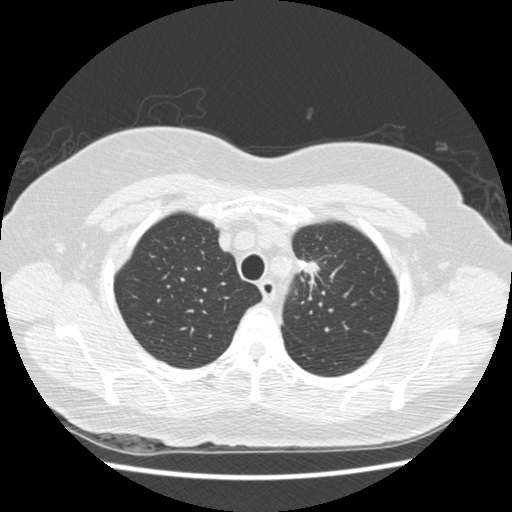
Axial chest CT slice 357 of 445 (counted from the lowest slice); tube voltage 120 kVp, convolution kernel STANDARD; slices 1.25 mm thick, image width 330 mm.
Pulmonary nodule at left=300, top=261, right=319, bottom=287 (box = that reader's outline on this slice), outlined by one of the four readers; longest diameter on this slice 18.5 mm. That reader's ratings, for the whole nodule: texture 5/5 (solid); margin 2/5; sphericity 2/5; calcification absent; internal structure soft tissue; subtlety 5/5; malignancy likelihood 4/5. Scale key (1–5): texture non-solid→solid, margin indistinct→circumscribed, sphericity linear→round, subtlety extremely subtle→obvious, malignancy likelihood highly unlikely→highly suspicious of cancer. Box edges are in pixels from the top-left corner of the image.